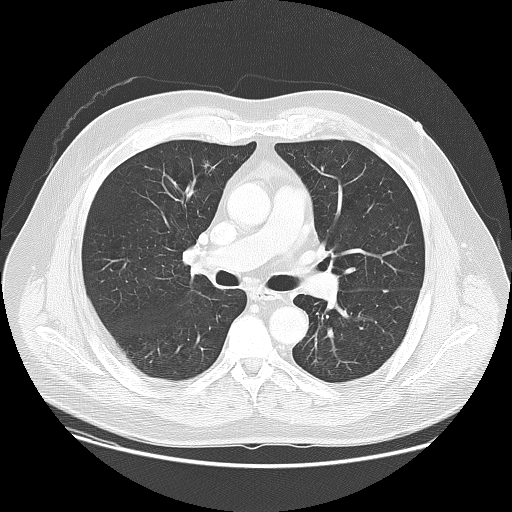
Axial chest CT slice 81 of 133 (counted from the lowest slice); 2.50 mm thick, image width 420 mm. Pulmonary nodule, outlined by one of the four readers. Box on this slice left=202, top=161, right=210, bottom=169, that reader's outline on this slice; longest diameter on this slice 7.1 mm. That reader's ratings, for the whole nodule: texture 1/5 (non-solid); margin 2/5; sphericity 4/5; calcification absent; internal structure soft tissue; subtlety 2/5; malignancy likelihood 3/5. Scale key (1–5): texture non-solid→solid, margin indistinct→circumscribed, sphericity linear→round, subtlety extremely subtle→obvious, malignancy likelihood highly unlikely→highly suspicious of cancer. Box edges are in pixels from the top-left corner of the image.
Tube voltage 120 kVp; convolution kernel LUNG.